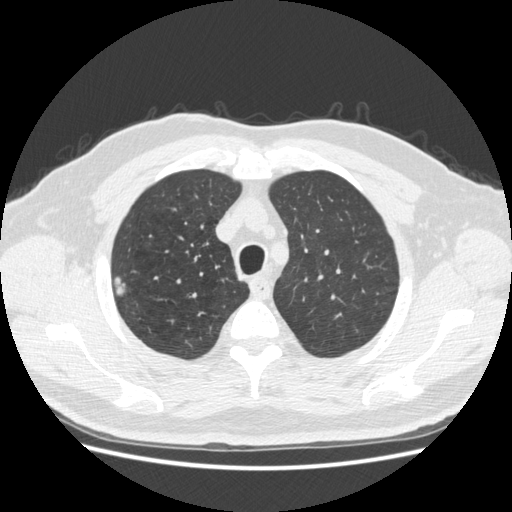
Axial slice 370 of 465 of a chest CT (slice 1 is the lowest), reconstructed with the STANDARD kernel at 120 kVp; 1.25 mm slice thickness and 360 mm image width.
Pulmonary nodule at left=113, top=276, right=128, bottom=297 (box = the union of the readers' outlines on this slice), outlined by all four readers; longest diameter on this slice 14.7 mm on average over the four outlines (13.1–15.6 mm). The readers' prevailing ratings and who disagreed, for the whole nodule: texture 5/5 (solid), all four readers agreeing; most readers (three of four) put margin at 5/5 (circumscribed), others 4/5 (one); sphericity 3/5 (ovoid) by two of four readers; the rest gave 4/5 (one), 5/5 (round) (one); calcification absent, all four readers agreeing; internal structure soft tissue, all four readers agreeing; subtlety 5/5 by three of four readers; the rest gave 4/5 (one); malignancy likelihood 5/5 by two of four readers; the rest gave 2/5 (one), 3/5 (one). Scale key (1–5): texture non-solid→solid, margin indistinct→circumscribed, sphericity linear→round, subtlety extremely subtle→obvious, malignancy likelihood highly unlikely→highly suspicious of cancer. Box edges are in pixels from the top-left corner of the image.